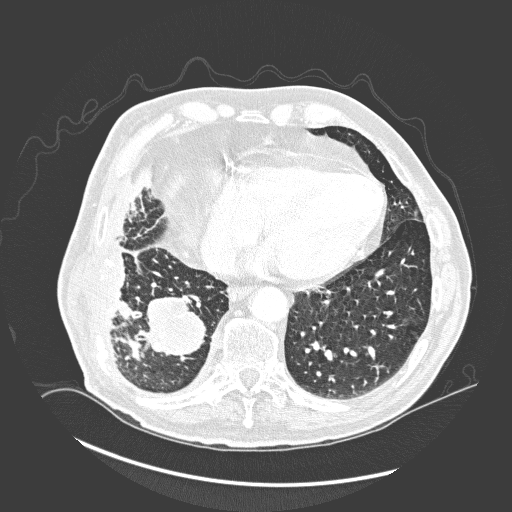
Axial slice 76 of 300 of a chest CT (slice 1 is the lowest), reconstructed with the D kernel at 120 kVp; 1.00 mm slice thickness and 381 mm image width.
Pulmonary nodule, outlined by all four readers, three of them on this slice. Box on this slice left=402, top=319, right=408, bottom=326, the union of the readers' outlines on this slice; longest diameter on this slice 3.7–6.0 mm across the three outlines. Ratings across the readers, for the whole nodule: texture from 4/5 to 5/5 (solid) across the four readers; margin from 2/5 to 5/5 (circumscribed) across the four readers; sphericity from 3/5 (ovoid) to 4/5 across the four readers; calcification absent from all four readers; internal structure soft tissue, all four readers agreeing; subtlety rated between 2 and 4 out of 5 by the four readers; malignancy likelihood rated between 1 and 4 out of 5 by the four readers. Scale key (1–5): texture non-solid→solid, margin indistinct→circumscribed, sphericity linear→round, subtlety extremely subtle→obvious, malignancy likelihood highly unlikely→highly suspicious of cancer. Box edges are in pixels from the top-left corner of the image.